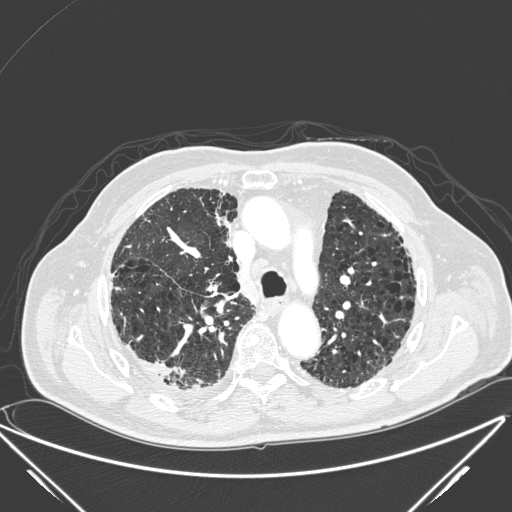
Chest CT, axial plane, 120 kVp, kernel D. Slice 157/278 from the bottom of the scan; thickness 1.00 mm; image width 416 mm.
Pulmonary nodule at left=153, top=360, right=185, bottom=381 (box = the union of the readers' outlines on this slice), outlined by all four readers, two of them on this slice; longest diameter on this slice 27.0 mm on average over the two outlines (27.0 mm). The readers' prevailing ratings and who disagreed, for the whole nodule: texture 5/5 (solid) from all four readers; margin split among the readers: 1/5 (indistinct) (one), 2/5 (one), 3/5 (one), 5/5 (circumscribed) (one); most readers (three of four) put sphericity at 2/5, others 5/5 (round) (one); calcification absent from all four readers; internal structure soft tissue, all four readers agreeing; subtlety split among the readers: 4/5 (two), 5/5 (two); malignancy likelihood 5/5 by two of four readers; the rest gave 3/5 (one), 4/5 (one). Scale key (1–5): texture non-solid→solid, margin indistinct→circumscribed, sphericity linear→round, subtlety extremely subtle→obvious, malignancy likelihood highly unlikely→highly suspicious of cancer. Box edges are in pixels from the top-left corner of the image.